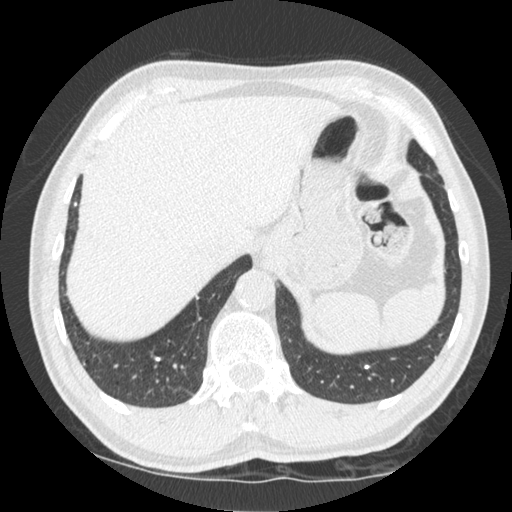
This is axial slice 91 of 535 (slice 1 is the lowest) of a chest CT; the image is 340 mm wide and the slice is 1.25 mm thick. Pulmonary nodule, outlined by all four readers. Box on this slice left=154, top=357, right=161, bottom=362, the union of the readers' outlines on this slice; the four outlines give a longest diameter on this slice between 3.0 and 5.4 mm. The readers' ratings, as ranges where they differ, for the whole nodule: texture 5/5 (solid), all four readers agreeing; margin 5/5 (circumscribed), all four readers agreeing; sphericity from 4/5 to 5/5 (round) across the four readers; calcification solid calcification, all four readers agreeing; internal structure soft tissue from all four readers; subtlety rated between 4 and 5 out of 5 by the four readers; malignancy likelihood 1/5 from all four readers. Scale key (1–5): texture non-solid→solid, margin indistinct→circumscribed, sphericity linear→round, subtlety extremely subtle→obvious, malignancy likelihood highly unlikely→highly suspicious of cancer. Box edges are in pixels from the top-left corner of the image.
Acquired at 120 kVp and reconstructed with the STANDARD kernel.